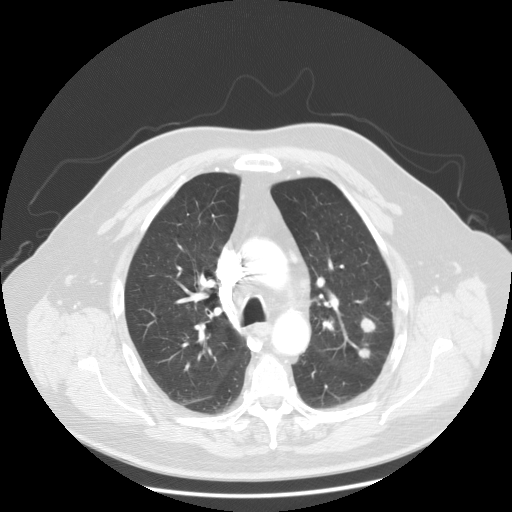
This is axial slice 89 of 133 (slice 1 is the lowest) of a chest CT; the image is 420 mm wide and the slice is 2.50 mm thick. Two pulmonary nodules on this slice, listed from the image's left to its right. (1) Pulmonary nodule at left=358, top=348, right=371, bottom=359 (box = the union of the readers' outlines on this slice), outlined by all four readers; longest diameter on this slice 10.1 mm on average over the four outlines (8.9–11.0 mm). The readers' prevailing ratings and who disagreed, for the whole nodule: most readers (three of four) put texture at 5/5 (solid), others 4/5 (one); margin split among the readers: 4/5 (two), 5/5 (circumscribed) (two); sphericity split among the readers: 3/5 (ovoid) (two), 5/5 (round) (two); calcification absent, all four readers agreeing; internal structure soft tissue from all four readers; subtlety 5/5 by two of four readers; the rest gave 3/5 (one), 4/5 (one); malignancy likelihood 4/5 by two of four readers; the rest gave 2/5 (one), 5/5 (one). (2) Pulmonary nodule at left=360, top=316, right=376, bottom=333 (box = the union of the readers' outlines on this slice), outlined by all four readers; the four outlines give a longest diameter on this slice between 13.5 and 14.1 mm. The readers' ratings, as ranges where they differ, for the whole nodule: texture 5/5 (solid) from all four readers; margin from 4/5 to 5/5 (circumscribed) across the four readers; sphericity from 3/5 (ovoid) to 5/5 (round) across the four readers; calcification absent, all four readers agreeing; internal structure soft tissue from all four readers; subtlety rated between 3 and 5 out of 5 by the four readers; malignancy likelihood 2–5/5 (the readers disagree). Scale key (1–5): texture non-solid→solid, margin indistinct→circumscribed, sphericity linear→round, subtlety extremely subtle→obvious, malignancy likelihood highly unlikely→highly suspicious of cancer. Box edges are in pixels from the top-left corner of the image.
Scan settings: 120 kVp, STANDARD reconstruction kernel.